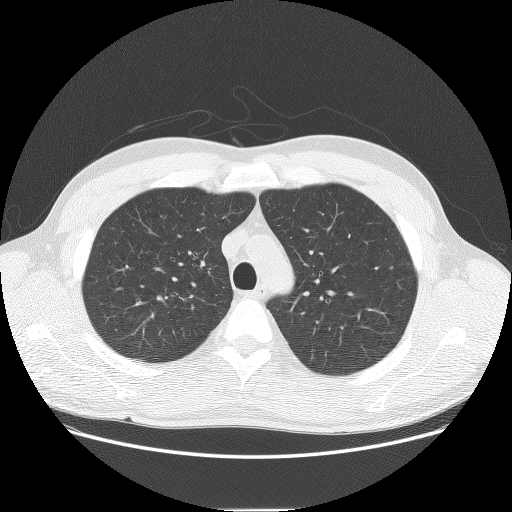
Chest CT, axial plane, 140 kVp, kernel BONE. Slice 90/121 from the bottom of the scan; thickness 2.50 mm; image width 390 mm.
Pulmonary nodule at left=388, top=266, right=393, bottom=270 (box = that reader's outline on this slice), outlined by one of the four readers; longest diameter on this slice 4.4 mm. Ratings by that reader, for the whole nodule: texture 5/5 (solid); margin 5/5 (circumscribed); sphericity 5/5 (round); calcification absent; internal structure soft tissue; subtlety 2/5; malignancy likelihood 2/5. Scale key (1–5): texture non-solid→solid, margin indistinct→circumscribed, sphericity linear→round, subtlety extremely subtle→obvious, malignancy likelihood highly unlikely→highly suspicious of cancer. Box edges are in pixels from the top-left corner of the image.